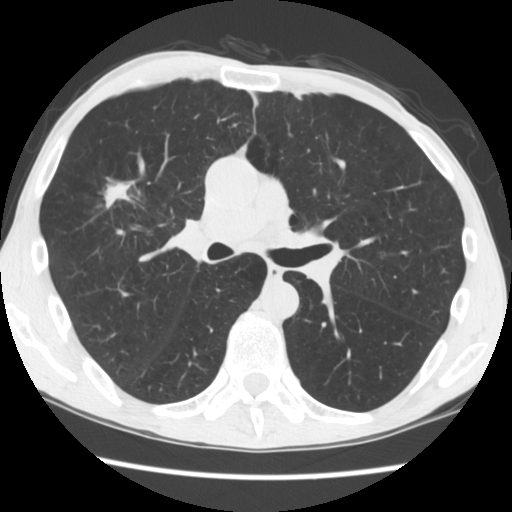
One axial slice (103 of 181, counting up from the lowest) of a chest CT acquired at 120 kVp with the STANDARD kernel; the image is 330 mm wide and the slice is 2.50 mm thick.
Pulmonary nodule outlined by all four readers; box left=95, top=177, right=143, bottom=214 (the union of the readers' outlines on this slice); the four outlines give a longest diameter on this slice between 20.5 and 31.4 mm. Ratings across the readers, for the whole nodule: texture from 4/5 to 5/5 (solid) across the four readers; margin from 2/5 to 4/5 across the four readers; sphericity from 2/5 to 5/5 (round) across the four readers; calcification absent, all four readers agreeing; internal structure soft tissue, all four readers agreeing; subtlety 5/5, all four readers agreeing; malignancy likelihood 5/5, all four readers agreeing. Scale key (1–5): texture non-solid→solid, margin indistinct→circumscribed, sphericity linear→round, subtlety extremely subtle→obvious, malignancy likelihood highly unlikely→highly suspicious of cancer. Box edges are in pixels from the top-left corner of the image.